Chest CT, axial plane, 140 kVp, kernel BONE. Slice 92/127 from the bottom of the scan; thickness 2.50 mm; image width 340 mm.
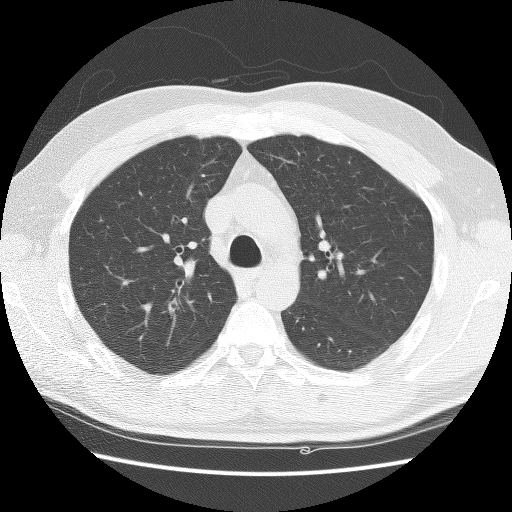
No nodule of 3 mm or larger was outlined by any of the four readers on this slice.